Axial chest CT slice 209 of 264 (counted from the lowest slice); tube voltage 120 kVp, convolution kernel BONE; slices 1.25 mm thick, image width 360 mm.
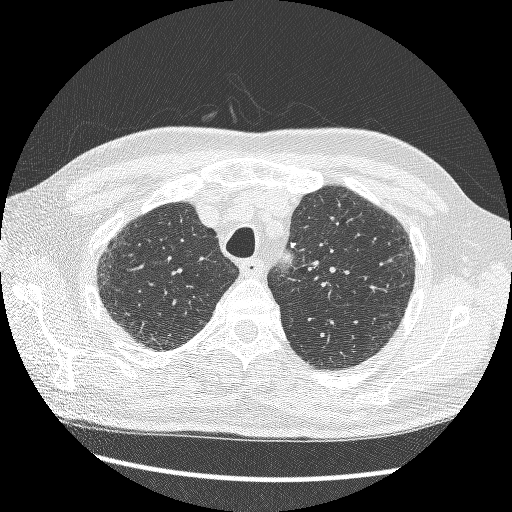
Pulmonary nodule outlined by all four readers; box left=290, top=242, right=296, bottom=248 (the union of the readers' outlines on this slice); longest diameter on this slice 5.0 mm on average over the four outlines (4.5–5.5 mm). Ratings, by the readers' most common answer with dissent counted, for the whole nodule: texture 5/5 (solid), all four readers agreeing; margin 5/5 (circumscribed) from all four readers; sphericity split among the readers: 2/5 (two), 3/5 (ovoid) (two); calcification solid calcification, all four readers agreeing; internal structure soft tissue, all four readers agreeing; subtlety 3/5 by two of four readers; the rest gave 2/5 (one), 5/5 (one); malignancy likelihood 1/5, all four readers agreeing. Scale key (1–5): texture non-solid→solid, margin indistinct→circumscribed, sphericity linear→round, subtlety extremely subtle→obvious, malignancy likelihood highly unlikely→highly suspicious of cancer. Box edges are in pixels from the top-left corner of the image.